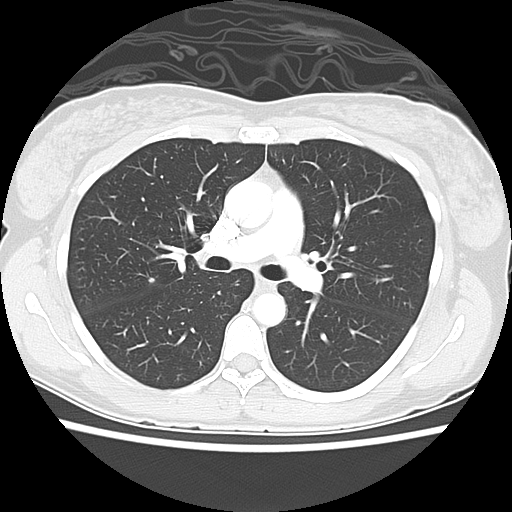
Axial slice 84 of 127 of a chest CT (slice 1 is the lowest), reconstructed with the LUNG kernel at 120 kVp; 2.50 mm slice thickness and 320 mm image width.
Pulmonary nodule at left=148, top=277, right=155, bottom=283 (box = the union of the readers' outlines on this slice), outlined by two of the four readers; longest diameter on this slice 4.6 mm on average over the two outlines (4.6 mm). Ratings, by the readers' most common answer with dissent counted, for the whole nodule: texture 5/5 (solid), both readers agreeing; margin split among the readers: 4/5 (one), 5/5 (circumscribed) (one); sphericity 5/5 (round), both readers agreeing; calcification absent, both readers agreeing; internal structure soft tissue, both readers agreeing; subtlety split among the readers: 2/5 (one), 5/5 (one); malignancy likelihood 3/5, both readers agreeing. Scale key (1–5): texture non-solid→solid, margin indistinct→circumscribed, sphericity linear→round, subtlety extremely subtle→obvious, malignancy likelihood highly unlikely→highly suspicious of cancer. Box edges are in pixels from the top-left corner of the image.